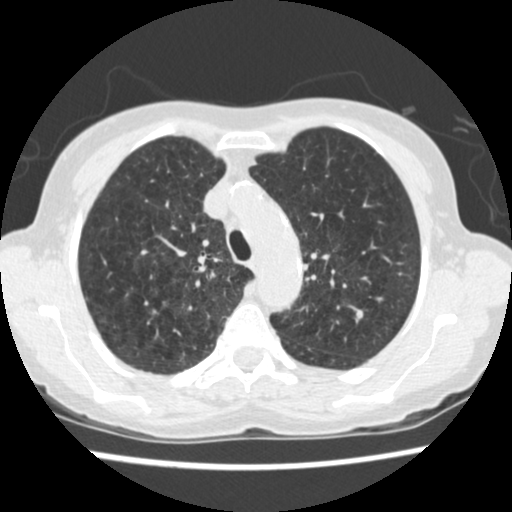
Axial slice 403 of 541 of a chest CT (slice 1 is the lowest), reconstructed with the STANDARD kernel at 120 kVp; 1.25 mm slice thickness and 300 mm image width.
Pulmonary nodule, outlined by two of the four readers. Box on this slice left=356, top=310, right=363, bottom=319, the union of the readers' outlines on this slice; longest diameter on this slice 5.2 mm on average over the two outlines (4.7–5.8 mm). The readers' prevailing ratings and who disagreed, for the whole nodule: texture 5/5 (solid), both readers agreeing; margin 5/5 (circumscribed), both readers agreeing; sphericity split among the readers: 3/5 (ovoid) (one), 5/5 (round) (one); calcification split among the readers: absent (one), solid calcification (one); internal structure soft tissue, both readers agreeing; subtlety split among the readers: 2/5 (one), 5/5 (one); malignancy likelihood split among the readers: 1/5 (one), 3/5 (one). Scale key (1–5): texture non-solid→solid, margin indistinct→circumscribed, sphericity linear→round, subtlety extremely subtle→obvious, malignancy likelihood highly unlikely→highly suspicious of cancer. Box edges are in pixels from the top-left corner of the image.